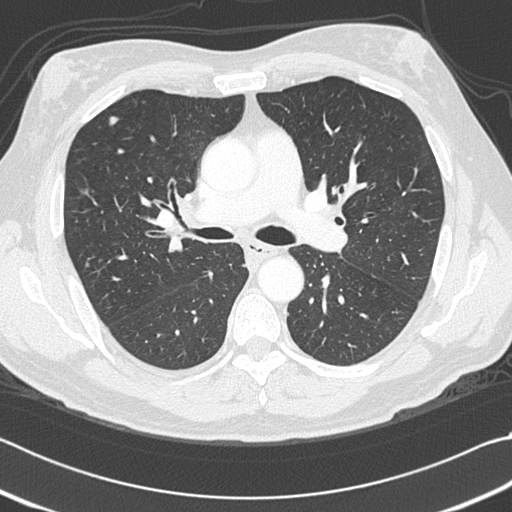
Axial chest CT slice 196 of 312 (counted from the lowest slice); 1.00 mm thick, image width 340 mm. Two pulmonary nodules are outlined on this slice; from the image's left to its right: (1) Pulmonary nodule outlined by three of the four readers, two of them on this slice; box left=83, top=189, right=90, bottom=197 (the union of the readers' outlines on this slice); median longest diameter on this slice 4.6 mm (readers' outlines 3.3–5.9 mm). Ratings, median across the readers with their spread, for the whole nodule: texture 5/5 (solid) from all three readers; median margin 4/5 (readers ranged 4/5 to 5/5 (circumscribed)); median sphericity 4/5 (readers ranged 3/5 (ovoid) to 4/5); calcification absent, all three readers agreeing; internal structure soft tissue, all three readers agreeing; median subtlety 3/5 (readers ranged 2–3); median malignancy likelihood 3/5 (readers ranged 2–3). (2) Pulmonary nodule, outlined by all four readers. Box on this slice left=109, top=116, right=120, bottom=126, the union of the readers' outlines on this slice; longest diameter on this slice 5.9–8.5 mm across the four outlines. Ratings across the readers, for the whole nodule: texture 5/5 (solid), all four readers agreeing; margin from 4/5 to 5/5 (circumscribed) across the four readers; sphericity from 3/5 (ovoid) to 5/5 (round) across the four readers; calcification absent from all four readers; internal structure soft tissue from all four readers; subtlety 3–4/5 (the readers disagree); malignancy likelihood 2–3/5 (the readers disagree). Scale key (1–5): texture non-solid→solid, margin indistinct→circumscribed, sphericity linear→round, subtlety extremely subtle→obvious, malignancy likelihood highly unlikely→highly suspicious of cancer. Box edges are in pixels from the top-left corner of the image.
Tube voltage 120 kVp; convolution kernel B45f.